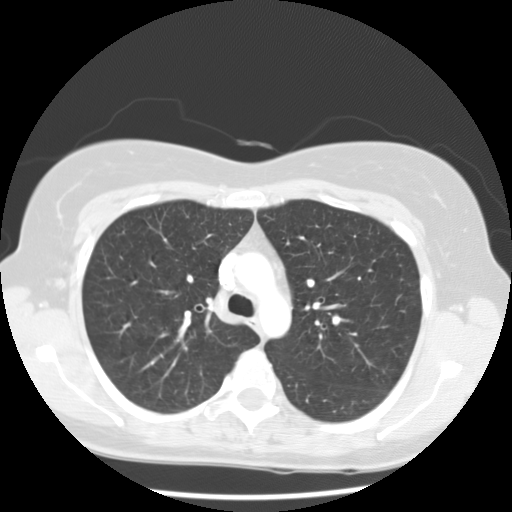
Chest CT, axial plane, 120 kVp, kernel STANDARD. Slice 98/133 from the bottom of the scan; thickness 2.50 mm; image width 340 mm.
This slice carries no reader outline of a nodule 3 mm or larger.